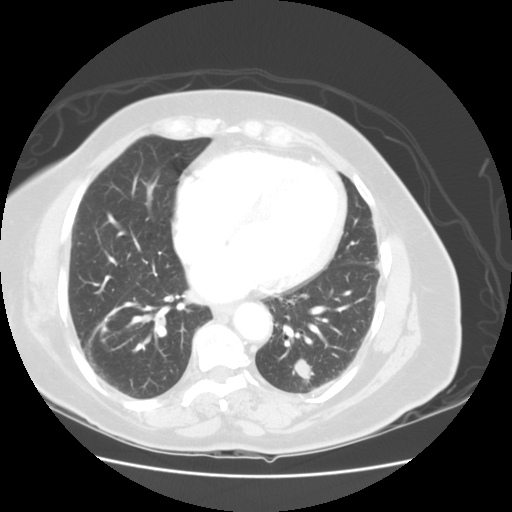
One axial slice (42 of 114, counting up from the lowest) of a chest CT acquired at 120 kVp with the STANDARD kernel; the image is 360 mm wide and the slice is 2.50 mm thick.
Pulmonary nodule, outlined by three of the four readers. Box on this slice left=293, top=358, right=312, bottom=379, the union of the readers' outlines on this slice; median longest diameter on this slice 15.6 mm (readers' outlines 15.4–16.8 mm). Ratings, median across the readers with their spread, for the whole nodule: texture 5/5 (solid) from all three readers; margin 4/5 at the median of three readers, spread 4/5 to 5/5 (circumscribed); sphericity 3/5 (ovoid) from all three readers; calcification absent from all three readers; internal structure soft tissue from all three readers; subtlety 5/5, all three readers agreeing; median malignancy likelihood 5/5 (readers ranged 2–5). Scale key (1–5): texture non-solid→solid, margin indistinct→circumscribed, sphericity linear→round, subtlety extremely subtle→obvious, malignancy likelihood highly unlikely→highly suspicious of cancer. Box edges are in pixels from the top-left corner of the image.